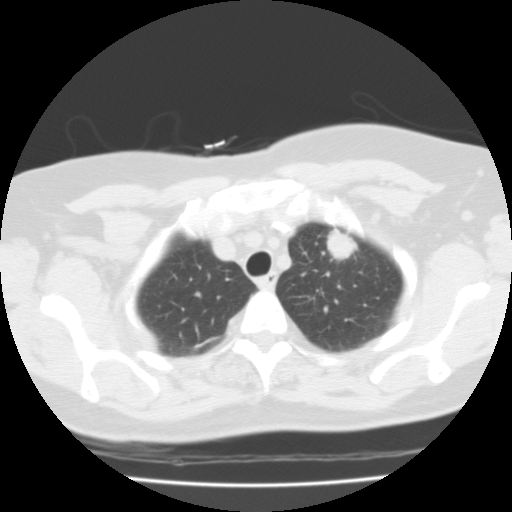
Axial chest CT slice 70 of 87 (counted from the lowest slice); tube voltage 135 kVp, convolution kernel FC01; slices 3.00 mm thick, image width 333 mm.
Pulmonary nodule at left=327, top=225, right=359, bottom=262 (box = the union of the readers' outlines on this slice), outlined by all four readers; longest diameter on this slice 20.7–22.5 mm across the four outlines. Ratings across the readers, for the whole nodule: texture from 4/5 to 5/5 (solid) across the four readers; margin from 2/5 to 5/5 (circumscribed) across the four readers; sphericity from 3/5 (ovoid) to 4/5 across the four readers; calcification split among the readers: non-central calcification (two), absent (two); internal structure soft tissue from all four readers; subtlety 5/5, all four readers agreeing; malignancy likelihood from 3/5 to 5/5 across the four readers. Scale key (1–5): texture non-solid→solid, margin indistinct→circumscribed, sphericity linear→round, subtlety extremely subtle→obvious, malignancy likelihood highly unlikely→highly suspicious of cancer. Box edges are in pixels from the top-left corner of the image.